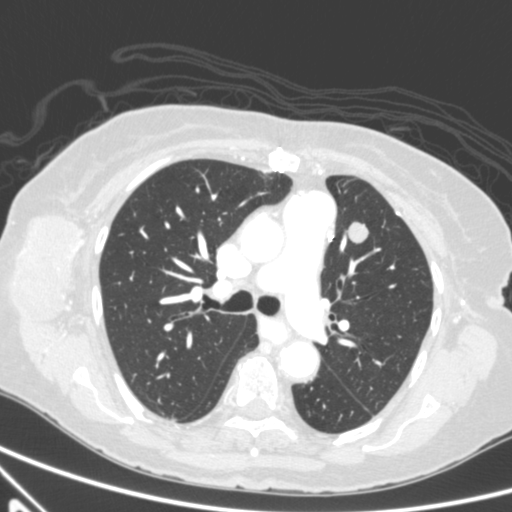
One axial slice (364 of 590, counting up from the lowest) of a chest CT acquired at 120 kVp with the B kernel; the image is 321 mm wide and the slice is 0.90 mm thick.
Pulmonary nodule outlined by all four readers; box left=347, top=222, right=369, bottom=244 (the union of the readers' outlines on this slice); median longest diameter on this slice 14.5 mm (readers' outlines 14.3–14.9 mm). Ratings, median across the readers with their spread, for the whole nodule: texture 5/5 (solid), all four readers agreeing; margin 4/5 at the median of four readers, spread 3/5 to 5/5 (circumscribed); median sphericity 3.5/5 (readers ranged 3/5 (ovoid) to 4/5); calcification absent, all four readers agreeing; internal structure soft tissue from all four readers; median subtlety 5/5 (readers ranged 4–5); median malignancy likelihood 4/5 (readers ranged 3–5). Scale key (1–5): texture non-solid→solid, margin indistinct→circumscribed, sphericity linear→round, subtlety extremely subtle→obvious, malignancy likelihood highly unlikely→highly suspicious of cancer. Box edges are in pixels from the top-left corner of the image.